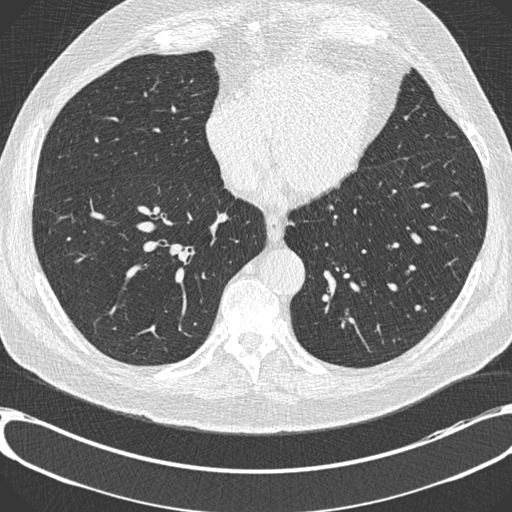
Slice 298/730 of a chest CT, counting up from the lowest; image width 374 mm, slice thickness 0.60 mm. Pulmonary nodule outlined by one of the four readers; box left=415, top=305, right=420, bottom=310 (that reader's outline on this slice); longest diameter on this slice 4.7 mm. That reader's ratings, for the whole nodule: texture 5/5 (solid); margin 5/5 (circumscribed); sphericity 5/5 (round); calcification absent; internal structure soft tissue; subtlety 3/5; malignancy likelihood 2/5. Scale key (1–5): texture non-solid→solid, margin indistinct→circumscribed, sphericity linear→round, subtlety extremely subtle→obvious, malignancy likelihood highly unlikely→highly suspicious of cancer. Box edges are in pixels from the top-left corner of the image.
Acquired at 120 kVp and reconstructed with the B30f kernel.